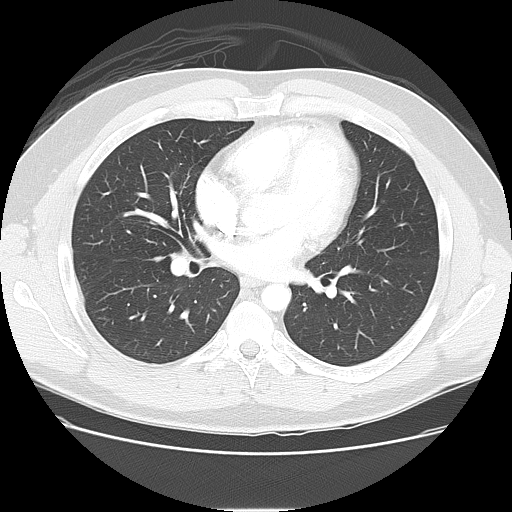
Slice 74/133 of a chest CT, counting up from the lowest; image width 370 mm, slice thickness 2.50 mm. Pulmonary nodule outlined by one of the four readers; box left=153, top=256, right=162, bottom=262 (that reader's outline on this slice); longest diameter on this slice 7.1 mm. That reader's ratings, for the whole nodule: texture 5/5 (solid); margin 2/5; sphericity 3/5 (ovoid); calcification absent; internal structure soft tissue; subtlety 2/5; malignancy likelihood 2/5. Scale key (1–5): texture non-solid→solid, margin indistinct→circumscribed, sphericity linear→round, subtlety extremely subtle→obvious, malignancy likelihood highly unlikely→highly suspicious of cancer. Box edges are in pixels from the top-left corner of the image.
Tube voltage 120 kVp; convolution kernel LUNG.